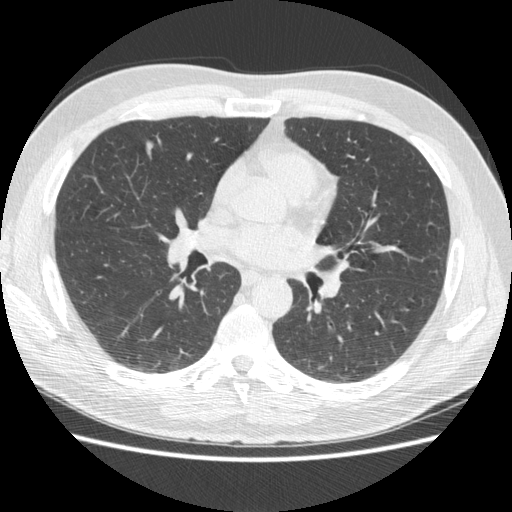
Axial slice 265 of 477 of a chest CT (slice 1 is the lowest), reconstructed with the STANDARD kernel at 120 kVp; 1.25 mm slice thickness and 360 mm image width.
Pulmonary nodule outlined by three of the four readers; box left=145, top=139, right=154, bottom=160 (the union of the readers' outlines on this slice); median longest diameter on this slice 12.5 mm (readers' outlines 10.9–15.2 mm). Ratings, median across the readers with their spread, for the whole nodule: texture 5/5 (solid) from all three readers; margin 4/5 at the median of three readers, spread 4/5 to 5/5 (circumscribed); sphericity 4/5 at the median of three readers, spread 2/5 to 5/5 (round); calcification absent, all three readers agreeing; internal structure soft tissue, all three readers agreeing; subtlety 4/5 at the median of three readers, spread 3–5; median malignancy likelihood 3/5 (readers ranged 2–3). Scale key (1–5): texture non-solid→solid, margin indistinct→circumscribed, sphericity linear→round, subtlety extremely subtle→obvious, malignancy likelihood highly unlikely→highly suspicious of cancer. Box edges are in pixels from the top-left corner of the image.